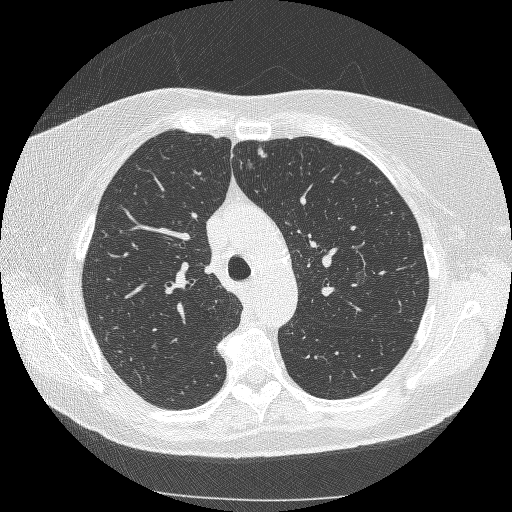
Axial chest CT slice 192 of 253 (counted from the lowest slice); tube voltage 120 kVp, convolution kernel BONE; slices 1.25 mm thick, image width 320 mm.
Pulmonary nodule outlined by one of the four readers; box left=259, top=149, right=268, bottom=159 (that reader's outline on this slice); longest diameter on this slice 7.1 mm. That reader's ratings, for the whole nodule: texture 5/5 (solid); margin 4/5; sphericity 2/5; calcification absent; internal structure soft tissue; subtlety 3/5; malignancy likelihood 3/5. Scale key (1–5): texture non-solid→solid, margin indistinct→circumscribed, sphericity linear→round, subtlety extremely subtle→obvious, malignancy likelihood highly unlikely→highly suspicious of cancer. Box edges are in pixels from the top-left corner of the image.